Axial slice 96 of 118 of a chest CT (slice 1 is the lowest), reconstructed with the FC01 kernel at 135 kVp; 3.00 mm slice thickness and 340 mm image width.
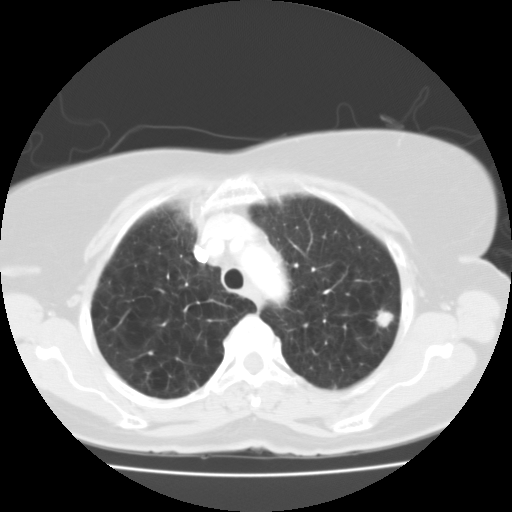
Pulmonary nodule at left=374, top=308, right=394, bottom=330 (box = the union of the readers' outlines on this slice), outlined by all four readers; median longest diameter on this slice 13.6 mm (readers' outlines 12.4–15.2 mm). Ratings, median across the readers with their spread, for the whole nodule: texture 5/5 (solid) from all four readers; median margin 4/5 (readers ranged 3/5 to 5/5 (circumscribed)); median sphericity 4/5 (readers ranged 4/5 to 5/5 (round)); calcification absent, all four readers agreeing; internal structure soft tissue from all four readers; subtlety 5/5, all four readers agreeing; median malignancy likelihood 5/5 (readers ranged 3–5). Scale key (1–5): texture non-solid→solid, margin indistinct→circumscribed, sphericity linear→round, subtlety extremely subtle→obvious, malignancy likelihood highly unlikely→highly suspicious of cancer. Box edges are in pixels from the top-left corner of the image.